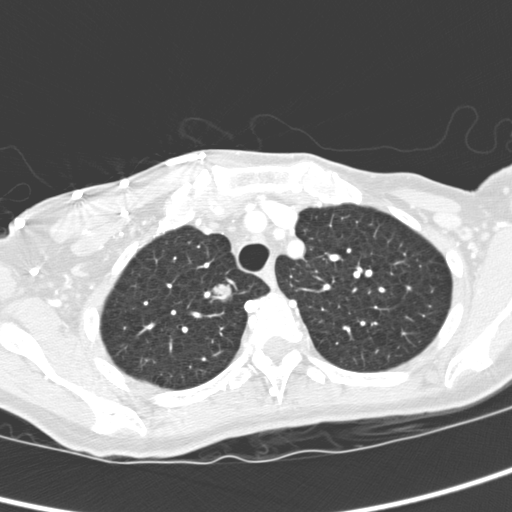
One axial slice (261 of 321, counting up from the lowest) of a chest CT acquired at 120 kVp with the D kernel; the image is 285 mm wide and the slice is 2.00 mm thick.
Pulmonary nodule outlined by all four readers; box left=211, top=284, right=233, bottom=304 (the union of the readers' outlines on this slice); median longest diameter on this slice 11.7 mm (readers' outlines 10.0–13.2 mm). Ratings, median across the readers with their spread, for the whole nodule: texture 5/5 (solid) from all four readers; margin 5/5 (circumscribed) at the median of four readers, spread 4/5 to 5/5 (circumscribed); median sphericity 5/5 (round) (readers ranged 4/5 to 5/5 (round)); calcification absent, all four readers agreeing; internal structure soft tissue, all four readers agreeing; subtlety 5/5 from all four readers; median malignancy likelihood 4.5/5 (readers ranged 3–5). Scale key (1–5): texture non-solid→solid, margin indistinct→circumscribed, sphericity linear→round, subtlety extremely subtle→obvious, malignancy likelihood highly unlikely→highly suspicious of cancer. Box edges are in pixels from the top-left corner of the image.